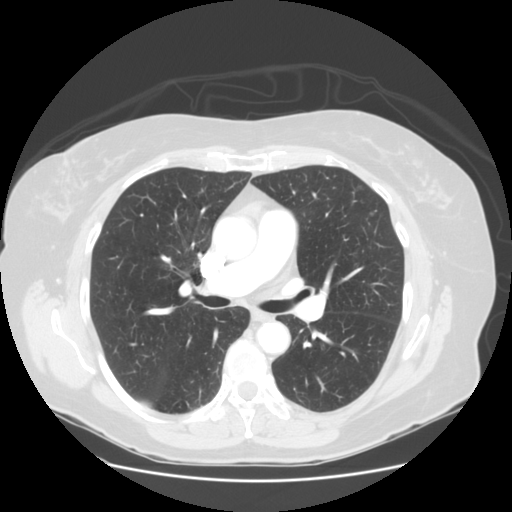
Axial slice 77 of 128 of a chest CT (slice 1 is the lowest), reconstructed with the STANDARD kernel at 120 kVp; 2.50 mm slice thickness and 380 mm image width.
Two pulmonary nodules on this slice, listed from the image's left to its right. (1) Pulmonary nodule at left=355, top=186, right=363, bottom=190 (box = the union of the readers' outlines on this slice), outlined by all four readers, two of them on this slice; longest diameter on this slice 5.1 mm on average over the two outlines (4.5–5.7 mm). The readers' prevailing ratings and who disagreed, for the whole nodule: texture 5/5 (solid) from all four readers; margin 5/5 (circumscribed), all four readers agreeing; sphericity 5/5 (round) by two of four readers; the rest gave 3/5 (ovoid) (one), 4/5 (one); calcification absent from all four readers; internal structure soft tissue, all four readers agreeing; subtlety 4/5 by two of four readers; the rest gave 3/5 (one), 5/5 (one); malignancy likelihood split among the readers: 2/5 (two), 3/5 (two). (2) Pulmonary nodule outlined by one of the four readers; box left=370, top=213, right=374, bottom=216 (that reader's outline on this slice); longest diameter on this slice 3.7 mm. That reader's ratings, for the whole nodule: texture 5/5 (solid); margin 5/5 (circumscribed); sphericity 5/5 (round); calcification absent; internal structure soft tissue; subtlety 3/5; malignancy likelihood 2/5. Scale key (1–5): texture non-solid→solid, margin indistinct→circumscribed, sphericity linear→round, subtlety extremely subtle→obvious, malignancy likelihood highly unlikely→highly suspicious of cancer. Box edges are in pixels from the top-left corner of the image.